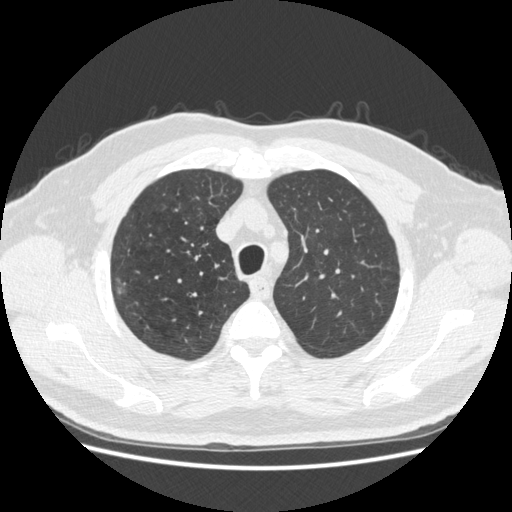
This is axial slice 368 of 465 (slice 1 is the lowest) of a chest CT; the image is 360 mm wide and the slice is 1.25 mm thick. Pulmonary nodule at left=115, top=276, right=127, bottom=296 (box = the union of the readers' outlines on this slice), outlined by all four readers, three of them on this slice; the three outlines give a longest diameter on this slice between 10.1 and 13.8 mm. Ratings across the readers, for the whole nodule: texture 5/5 (solid) from all four readers; margin from 4/5 to 5/5 (circumscribed) across the four readers; sphericity from 3/5 (ovoid) to 5/5 (round) across the four readers; calcification absent, all four readers agreeing; internal structure soft tissue from all four readers; subtlety rated between 4 and 5 out of 5 by the four readers; malignancy likelihood 2–5/5 (the readers disagree). Scale key (1–5): texture non-solid→solid, margin indistinct→circumscribed, sphericity linear→round, subtlety extremely subtle→obvious, malignancy likelihood highly unlikely→highly suspicious of cancer. Box edges are in pixels from the top-left corner of the image.
Acquired at 120 kVp and reconstructed with the STANDARD kernel.